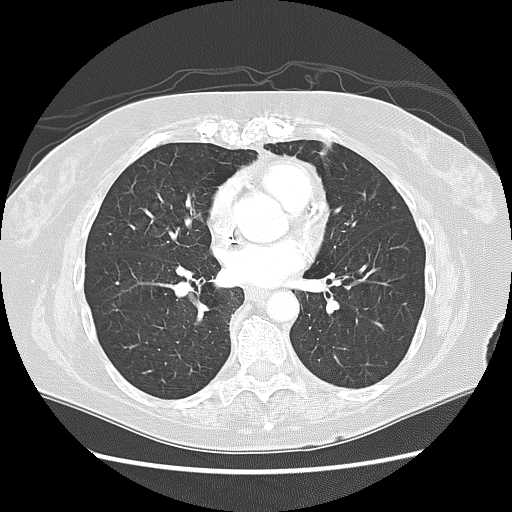
Axial chest CT slice 52 of 125 (counted from the lowest slice); 2.50 mm thick, image width 360 mm. Pulmonary nodule, outlined by one of the four readers. Box on this slice left=112, top=303, right=116, bottom=308, that reader's outline on this slice; longest diameter on this slice 3.8 mm. Ratings by that reader, for the whole nodule: texture 1/5 (non-solid); margin 1/5 (indistinct); sphericity 5/5 (round); calcification absent; internal structure soft tissue; subtlety 1/5; malignancy likelihood 2/5. Scale key (1–5): texture non-solid→solid, margin indistinct→circumscribed, sphericity linear→round, subtlety extremely subtle→obvious, malignancy likelihood highly unlikely→highly suspicious of cancer. Box edges are in pixels from the top-left corner of the image.
Acquired at 120 kVp and reconstructed with the LUNG kernel.